Chest CT, axial plane, 120 kVp, kernel B30f. Slice 429/538 from the bottom of the scan; thickness 0.75 mm; image width 310 mm.
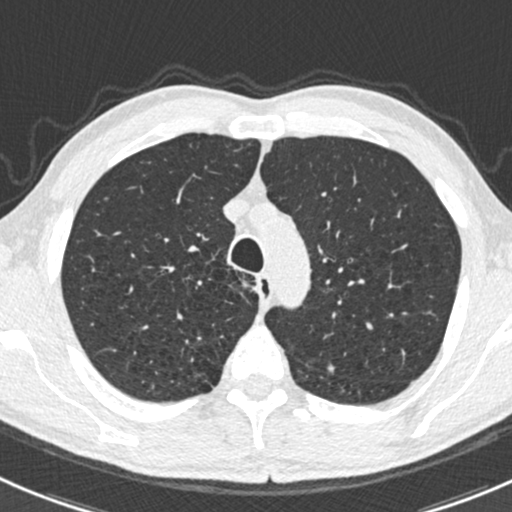
Pulmonary nodule, outlined by all four readers. Box on this slice left=327, top=364, right=335, bottom=373, the union of the readers' outlines on this slice; longest diameter on this slice 3.9–6.2 mm across the four outlines. The readers' ratings, as ranges where they differ, for the whole nodule: texture 5/5 (solid), all four readers agreeing; margin from 4/5 to 5/5 (circumscribed) across the four readers; sphericity from 4/5 to 5/5 (round) across the four readers; calcification: solid calcification (three), absent (one); internal structure soft tissue, all four readers agreeing; subtlety 2–5/5 (the readers disagree); malignancy likelihood 1/5 from all four readers. Scale key (1–5): texture non-solid→solid, margin indistinct→circumscribed, sphericity linear→round, subtlety extremely subtle→obvious, malignancy likelihood highly unlikely→highly suspicious of cancer. Box edges are in pixels from the top-left corner of the image.